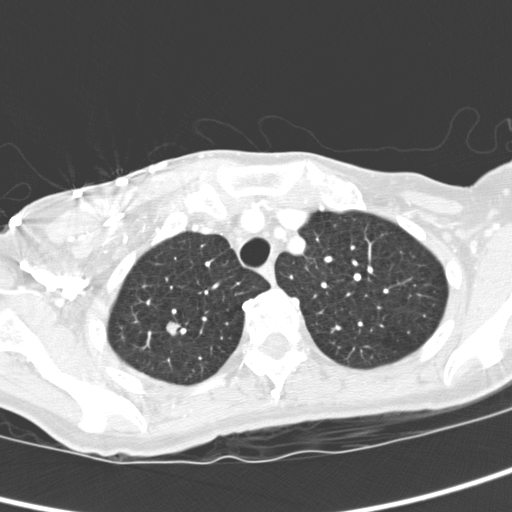
Chest CT, axial plane, 120 kVp, kernel D. Slice 266/321 from the bottom of the scan; thickness 2.00 mm; image width 285 mm.
Pulmonary nodule outlined by all four readers; box left=166, top=321, right=181, bottom=336 (the union of the readers' outlines on this slice); longest diameter on this slice 8.3 mm on average over the four outlines (6.9–9.0 mm). Ratings, by the readers' most common answer with dissent counted, for the whole nodule: texture 5/5 (solid) from all four readers; margin 5/5 (circumscribed) by three of four readers; the rest gave 4/5 (one); sphericity 4/5 by three of four readers; the rest gave 3/5 (ovoid) (one); calcification absent from all four readers; internal structure soft tissue, all four readers agreeing; subtlety split among the readers: 4/5 (two), 5/5 (two); malignancy likelihood 3/5 by two of four readers; the rest gave 4/5 (one), 5/5 (one). Scale key (1–5): texture non-solid→solid, margin indistinct→circumscribed, sphericity linear→round, subtlety extremely subtle→obvious, malignancy likelihood highly unlikely→highly suspicious of cancer. Box edges are in pixels from the top-left corner of the image.